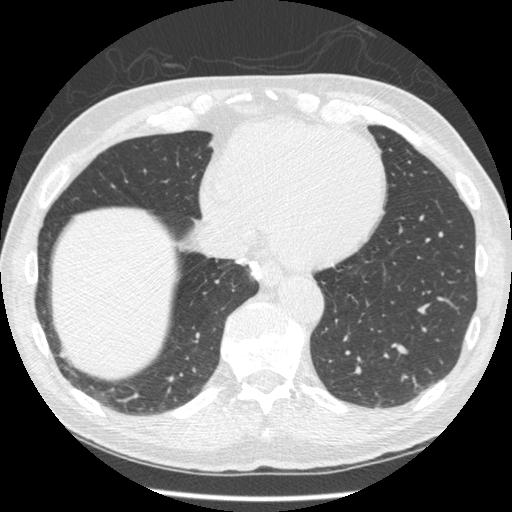
Chest CT, axial plane, 120 kVp, kernel STANDARD. Slice 114/481 from the bottom of the scan; thickness 1.25 mm; image width 340 mm.
Pulmonary nodule outlined by one of the four readers; box left=60, top=352, right=64, bottom=358 (that reader's outline on this slice); longest diameter on this slice 4.8 mm. That reader's ratings, for the whole nodule: texture 4/5; margin 2/5; sphericity 2/5; calcification absent; internal structure soft tissue; subtlety 1/5; malignancy likelihood 1/5. Scale key (1–5): texture non-solid→solid, margin indistinct→circumscribed, sphericity linear→round, subtlety extremely subtle→obvious, malignancy likelihood highly unlikely→highly suspicious of cancer. Box edges are in pixels from the top-left corner of the image.